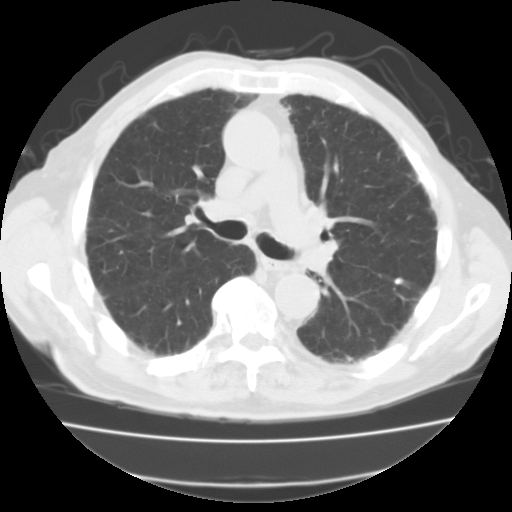
Axial chest CT slice 63 of 111 (counted from the lowest slice); tube voltage 135 kVp, convolution kernel FC01; slices 3.00 mm thick, image width 366 mm.
Pulmonary nodule at left=393, top=277, right=403, bottom=285 (box = that reader's outline on this slice), outlined by one of the four readers; longest diameter on this slice 8.0 mm. Ratings by that reader, for the whole nodule: texture 5/5 (solid); margin 4/5; sphericity 3/5 (ovoid); calcification solid calcification; internal structure soft tissue; subtlety 4/5; malignancy likelihood 1/5. Scale key (1–5): texture non-solid→solid, margin indistinct→circumscribed, sphericity linear→round, subtlety extremely subtle→obvious, malignancy likelihood highly unlikely→highly suspicious of cancer. Box edges are in pixels from the top-left corner of the image.